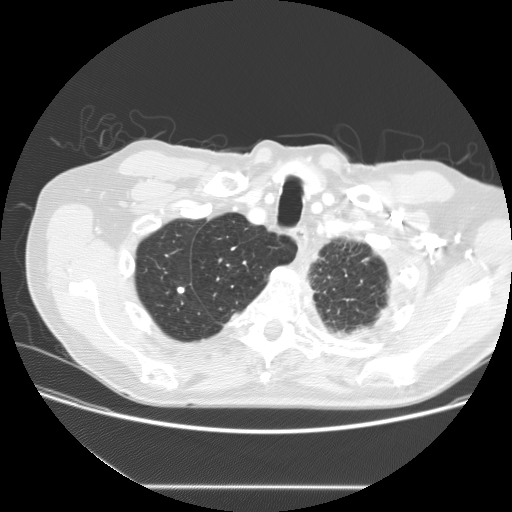
Chest CT, axial plane, 120 kVp, kernel STANDARD. Slice 129/149 from the bottom of the scan; thickness 2.50 mm; image width 380 mm.
Pulmonary nodule outlined by all four readers; box left=176, top=286, right=186, bottom=295 (the union of the readers' outlines on this slice); median longest diameter on this slice 7.0 mm (readers' outlines 6.1–7.6 mm). Median ratings and the readers' spread, for the whole nodule: texture 5/5 (solid), all four readers agreeing; margin 5/5 (circumscribed) at the median of four readers, spread 4/5 to 5/5 (circumscribed); sphericity 4/5 at the median of four readers, spread 4/5 to 5/5 (round); calcification: solid calcification (three), absent (one); internal structure soft tissue from all four readers; subtlety 5/5 at the median of four readers, spread 4–5; median malignancy likelihood 1/5 (readers ranged 1–3). Scale key (1–5): texture non-solid→solid, margin indistinct→circumscribed, sphericity linear→round, subtlety extremely subtle→obvious, malignancy likelihood highly unlikely→highly suspicious of cancer. Box edges are in pixels from the top-left corner of the image.